Axial chest CT slice 108 of 133 (counted from the lowest slice); tube voltage 120 kVp, convolution kernel LUNG; slices 2.50 mm thick, image width 360 mm.
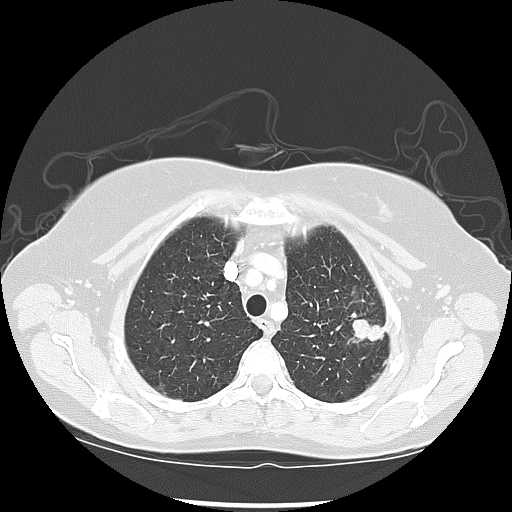
Pulmonary nodule, outlined by all four readers. Box on this slice left=347, top=318, right=385, bottom=344, the union of the readers' outlines on this slice; median longest diameter on this slice 26.1 mm (readers' outlines 24.8–27.4 mm). Median ratings and the readers' spread, for the whole nodule: texture 5/5 (solid) from all four readers; margin 3.5/5 at the median of four readers, spread 2/5 to 5/5 (circumscribed); median sphericity 3/5 (ovoid) (readers ranged 3/5 (ovoid) to 5/5 (round)); calcification absent from all four readers; internal structure soft tissue, all four readers agreeing; subtlety 5/5, all four readers agreeing; malignancy likelihood 4/5 at the median of four readers, spread 3–5. Scale key (1–5): texture non-solid→solid, margin indistinct→circumscribed, sphericity linear→round, subtlety extremely subtle→obvious, malignancy likelihood highly unlikely→highly suspicious of cancer. Box edges are in pixels from the top-left corner of the image.